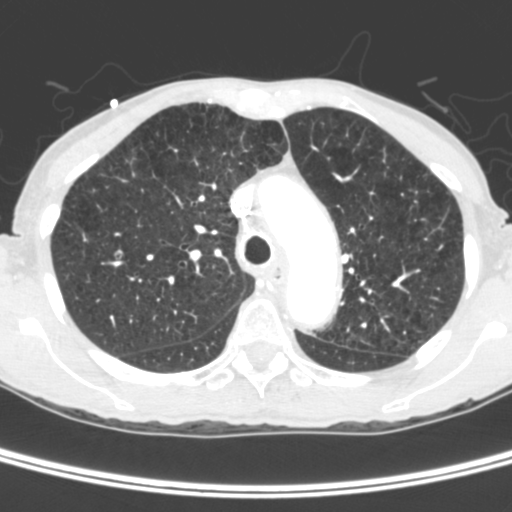
Axial slice 278 of 400 of a chest CT (slice 1 is the lowest), reconstructed with the C kernel at 120 kVp; 1.50 mm slice thickness and 270 mm image width.
Pulmonary nodule outlined by one of the four readers; box left=114, top=250, right=123, bottom=258 (that reader's outline on this slice); longest diameter on this slice 5.3 mm. That reader's ratings, for the whole nodule: texture 5/5 (solid); margin 4/5; sphericity 4/5; calcification absent; internal structure soft tissue; subtlety 4/5; malignancy likelihood 3/5. Scale key (1–5): texture non-solid→solid, margin indistinct→circumscribed, sphericity linear→round, subtlety extremely subtle→obvious, malignancy likelihood highly unlikely→highly suspicious of cancer. Box edges are in pixels from the top-left corner of the image.